Chest CT, axial plane, 120 kVp, kernel STANDARD. Slice 210/261 from the bottom of the scan; thickness 1.25 mm; image width 350 mm.
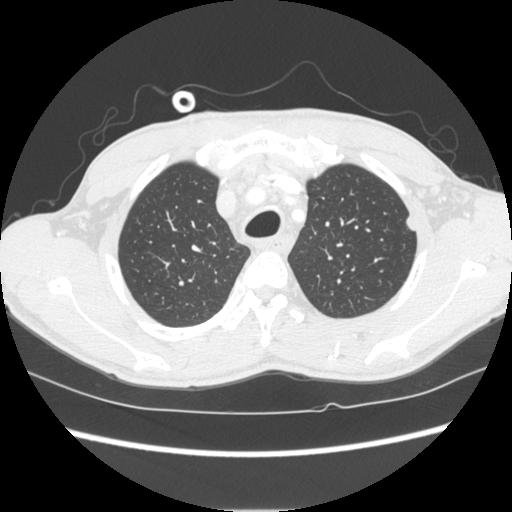
Pulmonary nodule at left=406, top=214, right=416, bottom=232 (box = the union of the readers' outlines on this slice), outlined by all four readers; longest diameter on this slice 11.4 mm on average over the four outlines (10.7–13.0 mm). The readers' prevailing ratings and who disagreed, for the whole nodule: texture 5/5 (solid) from all four readers; margin 5/5 (circumscribed) from all four readers; sphericity 4/5 by two of four readers; the rest gave 3/5 (ovoid) (one), 5/5 (round) (one); calcification absent, all four readers agreeing; internal structure soft tissue from all four readers; subtlety 5/5 by two of four readers; the rest gave 3/5 (one), 4/5 (one); malignancy likelihood split among the readers: 2/5 (one), 3/5 (one), 4/5 (one), 5/5 (one). Scale key (1–5): texture non-solid→solid, margin indistinct→circumscribed, sphericity linear→round, subtlety extremely subtle→obvious, malignancy likelihood highly unlikely→highly suspicious of cancer. Box edges are in pixels from the top-left corner of the image.